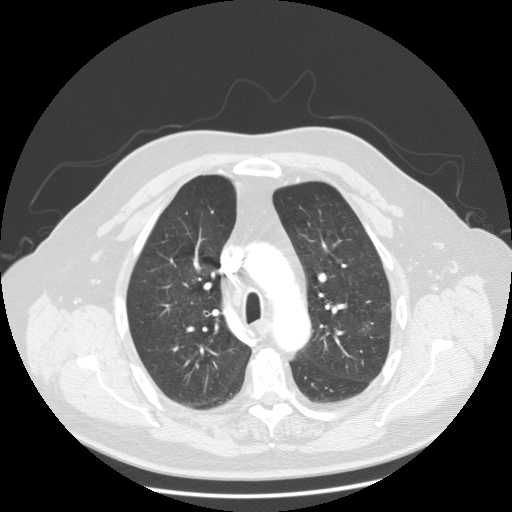
Chest CT, axial plane, 120 kVp, kernel STANDARD. Slice 92/133 from the bottom of the scan; thickness 2.50 mm; image width 420 mm.
Pulmonary nodule outlined by all four readers, one of them on this slice; box left=362, top=322, right=371, bottom=331 (the one reader's outline on this slice); longest diameter on this slice 8.9 mm. The readers' prevailing ratings and who disagreed, for the whole nodule: texture 5/5 (solid), all four readers agreeing; most readers (three of four) put margin at 5/5 (circumscribed), others 4/5 (one); sphericity 5/5 (round) by two of four readers; the rest gave 3/5 (ovoid) (one), 4/5 (one); calcification absent from all four readers; internal structure soft tissue, all four readers agreeing; subtlety 5/5 by two of four readers; the rest gave 3/5 (one), 4/5 (one); malignancy likelihood 5/5 by two of four readers; the rest gave 2/5 (one), 4/5 (one). Scale key (1–5): texture non-solid→solid, margin indistinct→circumscribed, sphericity linear→round, subtlety extremely subtle→obvious, malignancy likelihood highly unlikely→highly suspicious of cancer. Box edges are in pixels from the top-left corner of the image.